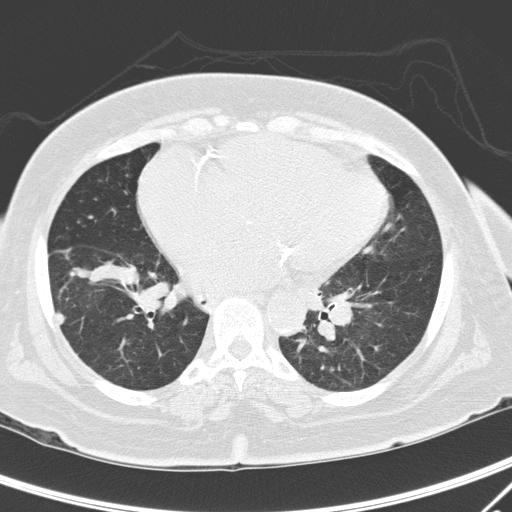
This is axial slice 126 of 295 (slice 1 is the lowest) of a chest CT; the image is 349 mm wide and the slice is 2.00 mm thick. Pulmonary nodule outlined by three of the four readers; box left=56, top=312, right=65, bottom=324 (the union of the readers' outlines on this slice); median longest diameter on this slice 7.9 mm (readers' outlines 7.8–8.9 mm). Median ratings and the readers' spread, for the whole nodule: texture 5/5 (solid) at the median of three readers, spread 4/5 to 5/5 (solid); margin 4/5 at the median of three readers, spread 1/5 (indistinct) to 4/5; sphericity 3/5 (ovoid), all three readers agreeing; calcification absent, all three readers agreeing; internal structure soft tissue from all three readers; subtlety 5/5 at the median of three readers, spread 4–5; malignancy likelihood 3/5 at the median of three readers, spread 1–4. Scale key (1–5): texture non-solid→solid, margin indistinct→circumscribed, sphericity linear→round, subtlety extremely subtle→obvious, malignancy likelihood highly unlikely→highly suspicious of cancer. Box edges are in pixels from the top-left corner of the image.
Scan settings: 120 kVp, D reconstruction kernel.